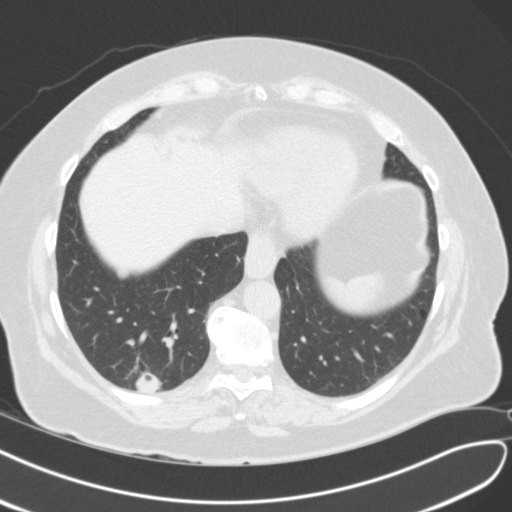
One axial slice (37 of 106, counting up from the lowest) of a chest CT acquired at 120 kVp with the B31f kernel; the image is 361 mm wide and the slice is 3.00 mm thick.
Two pulmonary nodules on this slice, listed from the image's left to its right. (1) Pulmonary nodule outlined by one of the four readers; box left=118, top=267, right=129, bottom=278 (that reader's outline on this slice); longest diameter on this slice 9.2 mm. That reader's ratings, for the whole nodule: texture 5/5 (solid); margin 3/5; sphericity 5/5 (round); calcification absent; internal structure soft tissue; subtlety 2/5; malignancy likelihood 4/5. (2) Pulmonary nodule at left=134, top=370, right=163, bottom=394 (box = the union of the readers' outlines on this slice), outlined by all four readers; the four outlines give a longest diameter on this slice between 19.0 and 19.5 mm. Ratings across the readers, for the whole nodule: texture from 4/5 to 5/5 (solid) across the four readers; margin from 3/5 to 5/5 (circumscribed) across the four readers; sphericity from 4/5 to 5/5 (round) across the four readers; calcification absent, all four readers agreeing; internal structure: soft tissue (three), air (one); subtlety rated between 4 and 5 out of 5 by the four readers; malignancy likelihood 1–5/5 (the readers disagree). Scale key (1–5): texture non-solid→solid, margin indistinct→circumscribed, sphericity linear→round, subtlety extremely subtle→obvious, malignancy likelihood highly unlikely→highly suspicious of cancer. Box edges are in pixels from the top-left corner of the image.